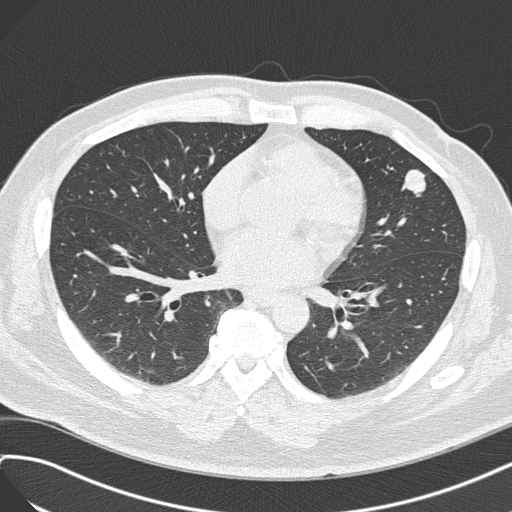
Slice 149/308 of a chest CT, counting up from the lowest; image width 360 mm, slice thickness 1.00 mm. Pulmonary nodule, outlined by all four readers. Box on this slice left=400, top=169, right=427, bottom=198, the union of the readers' outlines on this slice; longest diameter on this slice 18.9–21.2 mm across the four outlines. Ratings across the readers, for the whole nodule: texture 5/5 (solid) from all four readers; margin from 4/5 to 5/5 (circumscribed) across the four readers; sphericity from 3/5 (ovoid) to 5/5 (round) across the four readers; calcification absent from all four readers; internal structure soft tissue, all four readers agreeing; subtlety 5/5 from all four readers; malignancy likelihood rated between 3 and 5 out of 5 by the four readers. Scale key (1–5): texture non-solid→solid, margin indistinct→circumscribed, sphericity linear→round, subtlety extremely subtle→obvious, malignancy likelihood highly unlikely→highly suspicious of cancer. Box edges are in pixels from the top-left corner of the image.
Acquired at 120 kVp and reconstructed with the B45f kernel.